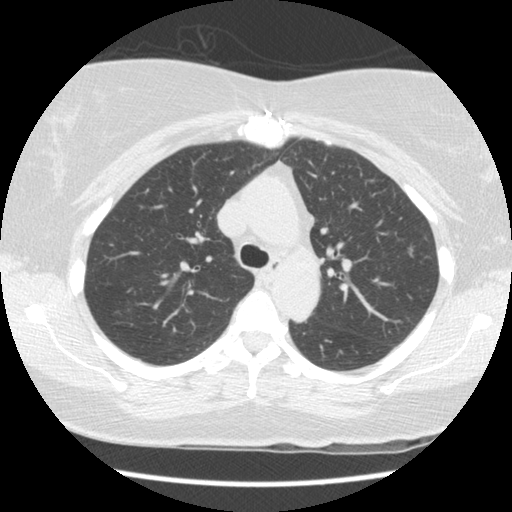
Axial chest CT slice 110 of 154 (counted from the lowest slice); 2.50 mm thick, image width 330 mm. Pulmonary nodule outlined by all four readers, two of them on this slice; box left=407, top=247, right=414, bottom=253 (the union of the readers' outlines on this slice); median longest diameter on this slice 4.5 mm (readers' outlines 4.1–4.9 mm). Median ratings and the readers' spread, for the whole nodule: median texture 4.5/5 (readers ranged 2/5 to 5/5 (solid)); margin 4/5 at the median of four readers, spread 2/5 to 5/5 (circumscribed); median sphericity 4/5 (readers ranged 3/5 (ovoid) to 5/5 (round)); calcification absent from all four readers; internal structure soft tissue from all four readers; median subtlety 3.5/5 (readers ranged 2–4); median malignancy likelihood 2.5/5 (readers ranged 1–4). Scale key (1–5): texture non-solid→solid, margin indistinct→circumscribed, sphericity linear→round, subtlety extremely subtle→obvious, malignancy likelihood highly unlikely→highly suspicious of cancer. Box edges are in pixels from the top-left corner of the image.
Acquired at 120 kVp and reconstructed with the STANDARD kernel.